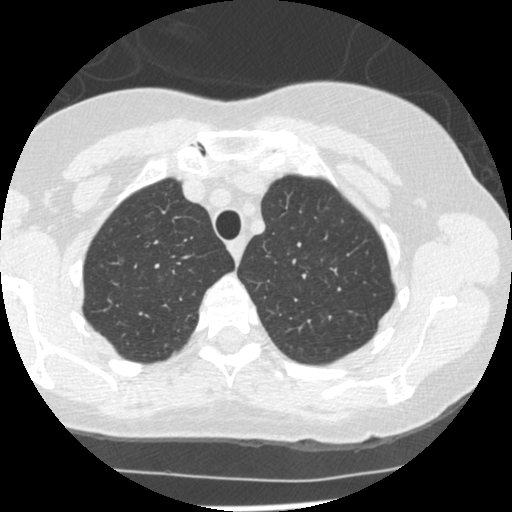
Slice 375/465 of a chest CT, counting up from the lowest; image width 300 mm, slice thickness 1.25 mm. Pulmonary nodule outlined by two of the four readers; box left=119, top=256, right=125, bottom=264 (the union of the readers' outlines on this slice); longest diameter on this slice 4.6 mm on average over the two outlines (4.1–5.0 mm). Ratings, by the readers' most common answer with dissent counted, for the whole nodule: texture split among the readers: 1/5 (non-solid) (one), 3/5 (part-solid) (one); margin split among the readers: 1/5 (indistinct) (one), 4/5 (one); sphericity split among the readers: 3/5 (ovoid) (one), 4/5 (one); calcification absent from both readers; internal structure soft tissue, both readers agreeing; subtlety split among the readers: 3/5 (one), 5/5 (one); malignancy likelihood 3/5, both readers agreeing. Scale key (1–5): texture non-solid→solid, margin indistinct→circumscribed, sphericity linear→round, subtlety extremely subtle→obvious, malignancy likelihood highly unlikely→highly suspicious of cancer. Box edges are in pixels from the top-left corner of the image.
Acquired at 120 kVp and reconstructed with the STANDARD kernel.